Axial chest CT slice 62 of 123 (counted from the lowest slice); tube voltage 120 kVp, convolution kernel STANDARD; slices 2.50 mm thick, image width 360 mm.
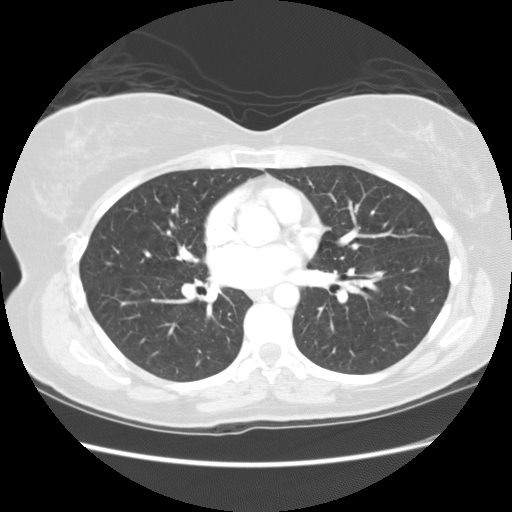
The readers outlined no nodule of 3 mm or more on this slice.